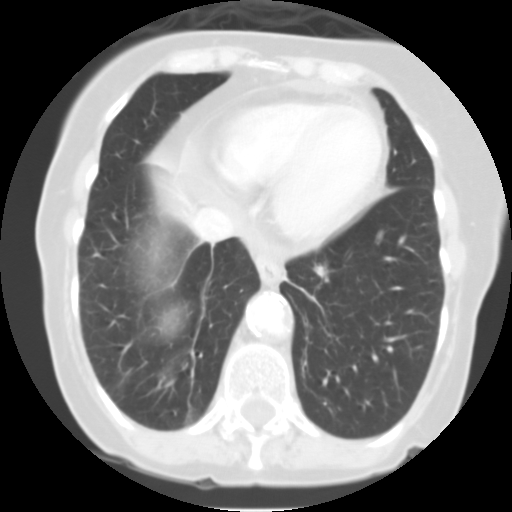
Axial chest CT slice 30 of 101 (counted from the lowest slice); tube voltage 135 kVp, convolution kernel FC01; slices 3.00 mm thick, image width 286 mm.
Pulmonary nodule, outlined by all four readers. Box on this slice left=313, top=264, right=329, bottom=280, the union of the readers' outlines on this slice; longest diameter on this slice 8.2 mm on average over the four outlines (6.8–10.5 mm). The readers' prevailing ratings and who disagreed, for the whole nodule: texture split among the readers: 4/5 (two), 5/5 (solid) (two); margin 4/5 by two of four readers; the rest gave 2/5 (one), 3/5 (one); sphericity 4/5 by three of four readers; the rest gave 3/5 (ovoid) (one); calcification absent from all four readers; internal structure soft tissue, all four readers agreeing; subtlety 4/5 by two of four readers; the rest gave 3/5 (one), 5/5 (one); malignancy likelihood 3/5 by two of four readers; the rest gave 2/5 (one), 4/5 (one). Scale key (1–5): texture non-solid→solid, margin indistinct→circumscribed, sphericity linear→round, subtlety extremely subtle→obvious, malignancy likelihood highly unlikely→highly suspicious of cancer. Box edges are in pixels from the top-left corner of the image.